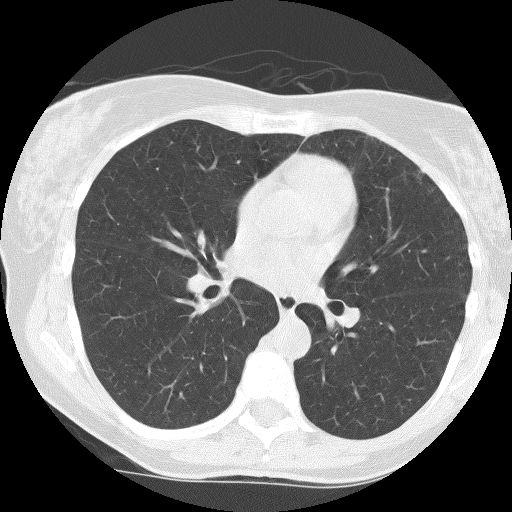
Axial chest CT slice 78 of 133 (counted from the lowest slice); 2.50 mm thick, image width 285 mm. Pulmonary nodule, outlined by one of the four readers. Box on this slice left=415, top=171, right=421, bottom=179, that reader's outline on this slice; longest diameter on this slice 5.6 mm. That reader's ratings, for the whole nodule: texture 3/5 (part-solid); margin 1/5 (indistinct); sphericity 3/5 (ovoid); calcification absent; internal structure soft tissue; subtlety 1/5; malignancy likelihood 1/5. Scale key (1–5): texture non-solid→solid, margin indistinct→circumscribed, sphericity linear→round, subtlety extremely subtle→obvious, malignancy likelihood highly unlikely→highly suspicious of cancer. Box edges are in pixels from the top-left corner of the image.
Acquired at 140 kVp and reconstructed with the BONE kernel.